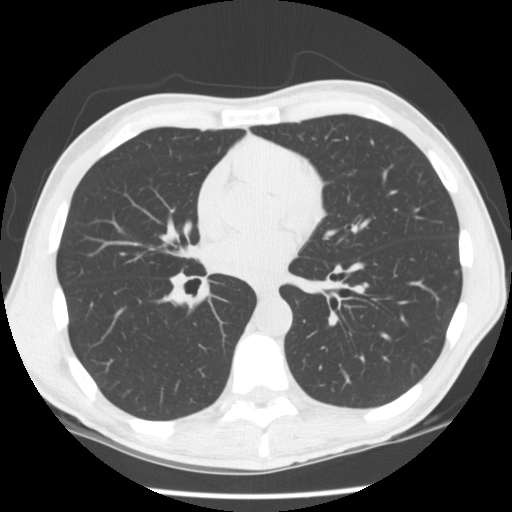
One axial slice (72 of 163, counting up from the lowest) of a chest CT acquired at 120 kVp with the STANDARD kernel; the image is 340 mm wide and the slice is 2.50 mm thick.
Pulmonary nodule outlined by two of the four readers; box left=453, top=269, right=459, bottom=276 (the union of the readers' outlines on this slice); median longest diameter on this slice 5.1 mm (readers' outlines 5.1–5.2 mm). Median ratings and the readers' spread, for the whole nodule: texture 5/5 (solid) from both readers; median margin 4.5/5 (readers ranged 4/5 to 5/5 (circumscribed)); median sphericity 4.5/5 (readers ranged 4/5 to 5/5 (round)); calcification split among the readers: central calcification (one), absent (one); internal structure soft tissue from both readers; subtlety 4.5/5 at the median of two readers, spread 4–5; median malignancy likelihood 2/5 (readers ranged 1–3). Scale key (1–5): texture non-solid→solid, margin indistinct→circumscribed, sphericity linear→round, subtlety extremely subtle→obvious, malignancy likelihood highly unlikely→highly suspicious of cancer. Box edges are in pixels from the top-left corner of the image.